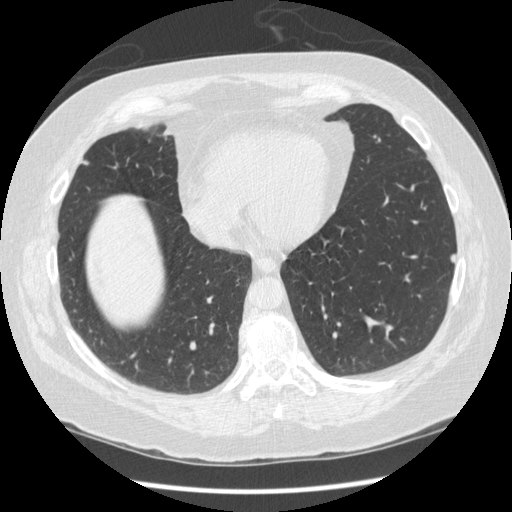
Axial slice 129 of 436 of a chest CT (slice 1 is the lowest), reconstructed with the STANDARD kernel at 120 kVp; 1.25 mm slice thickness and 360 mm image width.
Two pulmonary nodules are outlined on this slice; from the image's left to its right: (1) Pulmonary nodule, outlined by one of the four readers. Box on this slice left=83, top=160, right=89, bottom=165, that reader's outline on this slice; longest diameter on this slice 4.4 mm. That reader's ratings, for the whole nodule: texture 5/5 (solid); margin 5/5 (circumscribed); sphericity 5/5 (round); calcification absent; internal structure soft tissue; subtlety 5/5; malignancy likelihood 3/5. (2) Pulmonary nodule, outlined by three of the four readers. Box on this slice left=450, top=253, right=456, bottom=263, the union of the readers' outlines on this slice; the three outlines give a longest diameter on this slice between 6.7 and 7.3 mm. Ratings across the readers, for the whole nodule: texture 5/5 (solid), all three readers agreeing; margin from 4/5 to 5/5 (circumscribed) across the three readers; sphericity from 2/5 to 4/5 across the three readers; calcification absent, all three readers agreeing; internal structure soft tissue from all three readers; subtlety from 3/5 to 5/5 across the three readers; malignancy likelihood 2–3/5 (the readers disagree). Scale key (1–5): texture non-solid→solid, margin indistinct→circumscribed, sphericity linear→round, subtlety extremely subtle→obvious, malignancy likelihood highly unlikely→highly suspicious of cancer. Box edges are in pixels from the top-left corner of the image.